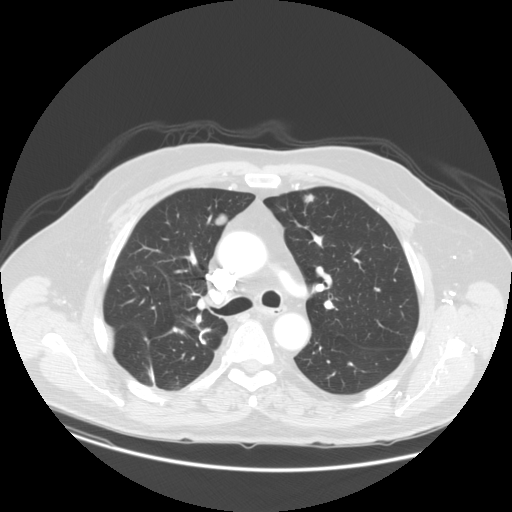
Axial chest CT slice 83 of 140 (counted from the lowest slice); 2.50 mm thick, image width 420 mm. Two pulmonary nodules are outlined on this slice; from the image's left to its right: (1) Pulmonary nodule outlined by all four readers; box left=214, top=211, right=228, bottom=226 (the union of the readers' outlines on this slice); longest diameter on this slice 12.3 mm on average over the four outlines (11.2–13.0 mm). The readers' prevailing ratings and who disagreed, for the whole nodule: texture 5/5 (solid) from all four readers; margin 5/5 (circumscribed), all four readers agreeing; sphericity split among the readers: 4/5 (two), 5/5 (round) (two); calcification absent, all four readers agreeing; internal structure soft tissue from all four readers; subtlety 4/5 by two of four readers; the rest gave 3/5 (one), 5/5 (one); malignancy likelihood split among the readers: 2/5 (one), 3/5 (one), 4/5 (one), 5/5 (one). (2) Pulmonary nodule, outlined by all four readers. Box on this slice left=301, top=193, right=315, bottom=204, the union of the readers' outlines on this slice; longest diameter on this slice 8.9–12.1 mm across the four outlines. The readers' ratings, as ranges where they differ, for the whole nodule: texture from 4/5 to 5/5 (solid) across the four readers; margin from 3/5 to 5/5 (circumscribed) across the four readers; sphericity from 2/5 to 5/5 (round) across the four readers; calcification absent from all four readers; internal structure soft tissue, all four readers agreeing; subtlety rated between 3 and 4 out of 5 by the four readers; malignancy likelihood rated between 2 and 4 out of 5 by the four readers. Scale key (1–5): texture non-solid→solid, margin indistinct→circumscribed, sphericity linear→round, subtlety extremely subtle→obvious, malignancy likelihood highly unlikely→highly suspicious of cancer. Box edges are in pixels from the top-left corner of the image.
Acquired at 120 kVp and reconstructed with the STANDARD kernel.